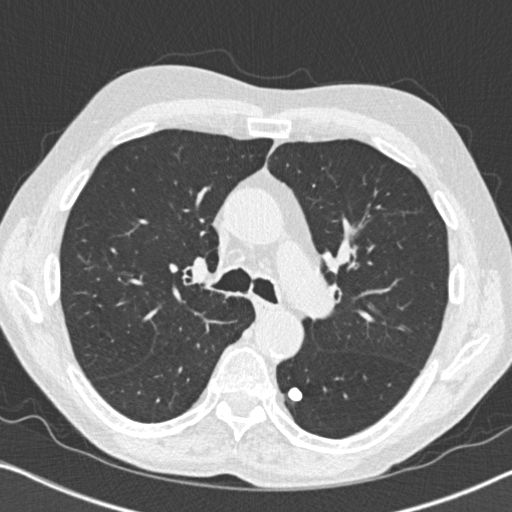
One axial slice (504 of 764, counting up from the lowest) of a chest CT acquired at 120 kVp with the B31f kernel; the image is 331 mm wide and the slice is 1.00 mm thick.
Pulmonary nodule outlined by all four readers; box left=287, top=386, right=304, bottom=403 (the union of the readers' outlines on this slice); longest diameter on this slice 10.2–12.0 mm across the four outlines. The readers' ratings, as ranges where they differ, for the whole nodule: texture 5/5 (solid) from all four readers; margin 5/5 (circumscribed), all four readers agreeing; sphericity from 4/5 to 5/5 (round) across the four readers; calcification solid calcification, all four readers agreeing; internal structure soft tissue, all four readers agreeing; subtlety 5/5 from all four readers; malignancy likelihood 1/5 from all four readers. Scale key (1–5): texture non-solid→solid, margin indistinct→circumscribed, sphericity linear→round, subtlety extremely subtle→obvious, malignancy likelihood highly unlikely→highly suspicious of cancer. Box edges are in pixels from the top-left corner of the image.